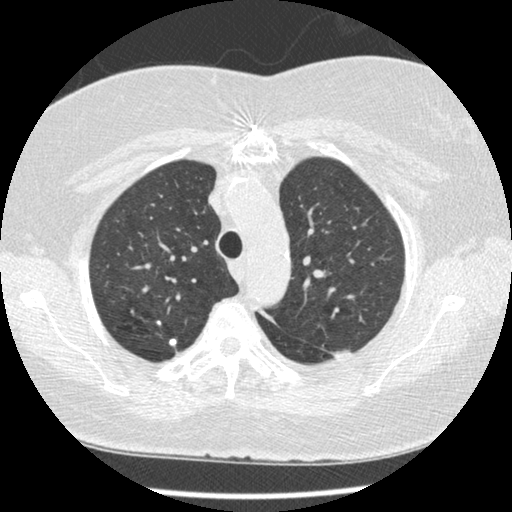
Slice 277/375 of a chest CT, counting up from the lowest; image width 320 mm, slice thickness 1.25 mm. Two pulmonary nodules are outlined on this slice; from the image's left to its right: (1) Pulmonary nodule outlined by three of the four readers; box left=156, top=320, right=162, bottom=327 (the union of the readers' outlines on this slice); longest diameter on this slice 3.8 mm on average over the three outlines (3.1–4.9 mm). Ratings, by the readers' most common answer with dissent counted, for the whole nodule: texture 5/5 (solid) from all three readers; margin 5/5 (circumscribed), all three readers agreeing; most readers (two of three) put sphericity at 5/5 (round), others 4/5 (one); calcification solid calcification by two of three readers, absent (one); internal structure soft tissue, all three readers agreeing; subtlety 4/5 by two of three readers; the rest gave 5/5 (one); most readers (two of three) put malignancy likelihood at 1/5, others 2/5 (one). (2) Pulmonary nodule outlined by two of the four readers; box left=167, top=337, right=178, bottom=346 (the union of the readers' outlines on this slice); longest diameter on this slice 4.5–7.1 mm across the two outlines. Ratings across the readers, for the whole nodule: texture 5/5 (solid) from both readers; margin 5/5 (circumscribed) from both readers; sphericity from 3/5 (ovoid) to 4/5 across the two readers; calcification split among the readers: solid calcification (one), absent (one); internal structure soft tissue from both readers; subtlety 4–5/5 (the readers disagree); malignancy likelihood from 1/5 to 3/5 across the two readers. Scale key (1–5): texture non-solid→solid, margin indistinct→circumscribed, sphericity linear→round, subtlety extremely subtle→obvious, malignancy likelihood highly unlikely→highly suspicious of cancer. Box edges are in pixels from the top-left corner of the image.
Acquired at 120 kVp and reconstructed with the STANDARD kernel.